Axial slice 214 of 383 of a chest CT (slice 1 is the lowest), reconstructed with the B45f kernel at 120 kVp; 1.00 mm slice thickness and 340 mm image width.
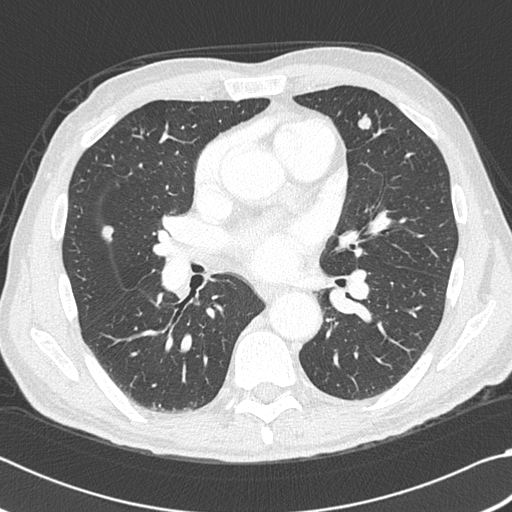
Two pulmonary nodules on this slice, listed from the image's left to its right. (1) Pulmonary nodule, outlined by all four readers. Box on this slice left=100, top=225, right=114, bottom=243, the union of the readers' outlines on this slice; longest diameter on this slice 11.3–13.1 mm across the four outlines. The readers' ratings, as ranges where they differ, for the whole nodule: texture 5/5 (solid), all four readers agreeing; margin from 4/5 to 5/5 (circumscribed) across the four readers; sphericity from 3/5 (ovoid) to 5/5 (round) across the four readers; calcification: absent (three), solid calcification (one); internal structure soft tissue from all four readers; subtlety from 4/5 to 5/5 across the four readers; malignancy likelihood rated between 1 and 5 out of 5 by the four readers. (2) Pulmonary nodule at left=357, top=114, right=372, bottom=130 (box = the union of the readers' outlines on this slice), outlined by all four readers; longest diameter on this slice 8.9–11.0 mm across the four outlines. The readers' ratings, as ranges where they differ, for the whole nodule: texture 5/5 (solid), all four readers agreeing; margin from 4/5 to 5/5 (circumscribed) across the four readers; sphericity from 3/5 (ovoid) to 5/5 (round) across the four readers; calcification absent from all four readers; internal structure soft tissue, all four readers agreeing; subtlety rated between 4 and 5 out of 5 by the four readers; malignancy likelihood 2–5/5 (the readers disagree). Scale key (1–5): texture non-solid→solid, margin indistinct→circumscribed, sphericity linear→round, subtlety extremely subtle→obvious, malignancy likelihood highly unlikely→highly suspicious of cancer. Box edges are in pixels from the top-left corner of the image.